One axial slice (49 of 125, counting up from the lowest) of a chest CT acquired at 135 kVp with the FC01 kernel; the image is 369 mm wide and the slice is 3.00 mm thick.
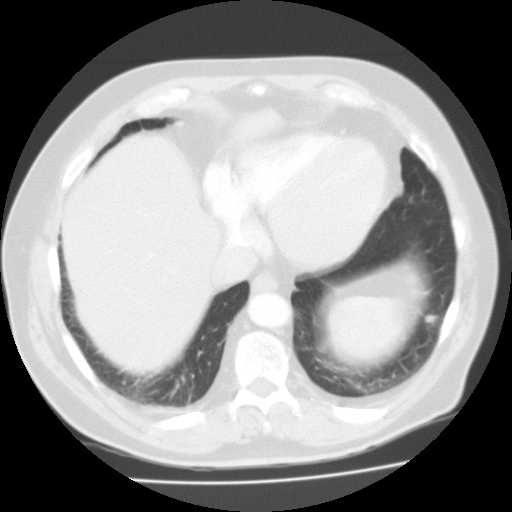
Pulmonary nodule at left=425, top=315, right=439, bottom=324 (box = the union of the readers' outlines on this slice), outlined by all four readers; longest diameter on this slice 9.4 mm on average over the four outlines (7.8–11.6 mm). The readers' prevailing ratings and who disagreed, for the whole nodule: texture 3/5 (part-solid) by two of four readers; the rest gave 4/5 (one), 5/5 (solid) (one); margin split among the readers: 1/5 (indistinct) (one), 2/5 (one), 4/5 (one), 5/5 (circumscribed) (one); most readers (three of four) put sphericity at 3/5 (ovoid), others 4/5 (one); calcification absent, all four readers agreeing; internal structure soft tissue from all four readers; subtlety 4/5 by two of four readers; the rest gave 3/5 (one), 5/5 (one); malignancy likelihood 3/5 by three of four readers; the rest gave 2/5 (one). Scale key (1–5): texture non-solid→solid, margin indistinct→circumscribed, sphericity linear→round, subtlety extremely subtle→obvious, malignancy likelihood highly unlikely→highly suspicious of cancer. Box edges are in pixels from the top-left corner of the image.